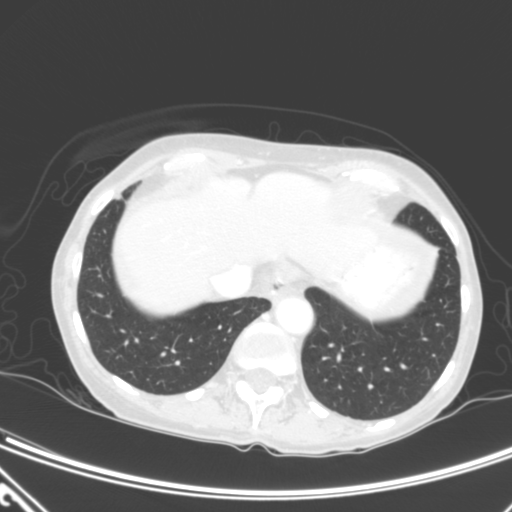
Chest CT, axial plane, 120 kVp, kernel B. Slice 75/320 from the bottom of the scan; thickness 2.00 mm; image width 339 mm.
Pulmonary nodule, outlined by one of the four readers. Box on this slice left=115, top=194, right=123, bottom=200, that reader's outline on this slice; longest diameter on this slice 5.5 mm. Ratings by that reader, for the whole nodule: texture 5/5 (solid); margin 4/5; sphericity 2/5; calcification absent; internal structure soft tissue; subtlety 2/5; malignancy likelihood 1/5. Scale key (1–5): texture non-solid→solid, margin indistinct→circumscribed, sphericity linear→round, subtlety extremely subtle→obvious, malignancy likelihood highly unlikely→highly suspicious of cancer. Box edges are in pixels from the top-left corner of the image.